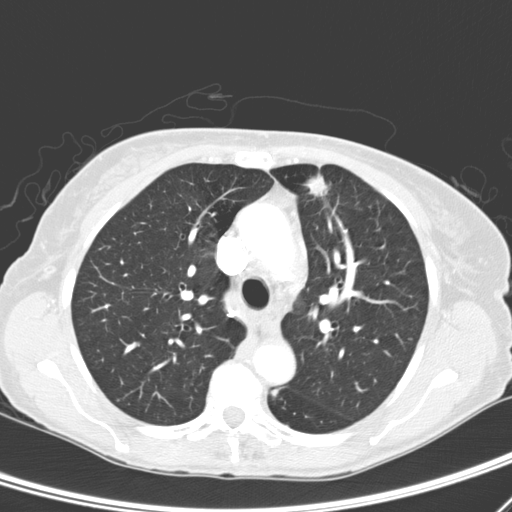
Chest CT, axial plane, 120 kVp, kernel D. Slice 197/276 from the bottom of the scan; thickness 2.00 mm; image width 316 mm.
Two pulmonary nodules on this slice, listed from the image's left to its right. (1) Pulmonary nodule, outlined by two of the four readers. Box on this slice left=271, top=390, right=278, bottom=396, the union of the readers' outlines on this slice; longest diameter on this slice 4.5–4.8 mm across the two outlines. The readers' ratings, as ranges where they differ, for the whole nodule: texture from 1/5 (non-solid) to 3/5 (part-solid) across the two readers; margin from 1/5 (indistinct) to 2/5 across the two readers; sphericity from 3/5 (ovoid) to 4/5 across the two readers; calcification absent, both readers agreeing; internal structure soft tissue from both readers; subtlety from 3/5 to 5/5 across the two readers; malignancy likelihood rated between 3 and 4 out of 5 by the two readers. (2) Pulmonary nodule at left=303, top=173, right=332, bottom=204 (box = the union of the readers' outlines on this slice), outlined by three of the four readers; longest diameter on this slice 16.9 mm on average over the three outlines (13.1–19.8 mm). Ratings, by the readers' most common answer with dissent counted, for the whole nodule: most readers (two of three) put texture at 4/5, others 5/5 (solid) (one); most readers (two of three) put margin at 2/5, others 4/5 (one); sphericity 3/5 (ovoid) by two of three readers; the rest gave 4/5 (one); calcification absent, all three readers agreeing; internal structure soft tissue from all three readers; subtlety 5/5, all three readers agreeing; malignancy likelihood 5/5 from all three readers. Scale key (1–5): texture non-solid→solid, margin indistinct→circumscribed, sphericity linear→round, subtlety extremely subtle→obvious, malignancy likelihood highly unlikely→highly suspicious of cancer. Box edges are in pixels from the top-left corner of the image.